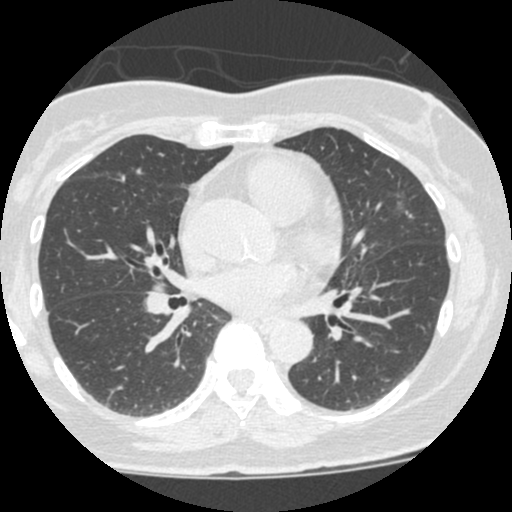
Chest CT, axial plane, 120 kVp, kernel STANDARD. Slice 269/490 from the bottom of the scan; thickness 1.25 mm; image width 280 mm.
Pulmonary nodule outlined by two of the four readers; box left=388, top=189, right=409, bottom=222 (the union of the readers' outlines on this slice); the two outlines give a longest diameter on this slice between 6.7 and 18.9 mm. The readers' ratings, as ranges where they differ, for the whole nodule: texture 1/5 (non-solid) from both readers; margin from 1/5 (indistinct) to 2/5 across the two readers; sphericity from 2/5 to 5/5 (round) across the two readers; calcification absent, both readers agreeing; internal structure soft tissue, both readers agreeing; subtlety rated between 1 and 5 out of 5 by the two readers; malignancy likelihood from 2/5 to 3/5 across the two readers. Scale key (1–5): texture non-solid→solid, margin indistinct→circumscribed, sphericity linear→round, subtlety extremely subtle→obvious, malignancy likelihood highly unlikely→highly suspicious of cancer. Box edges are in pixels from the top-left corner of the image.